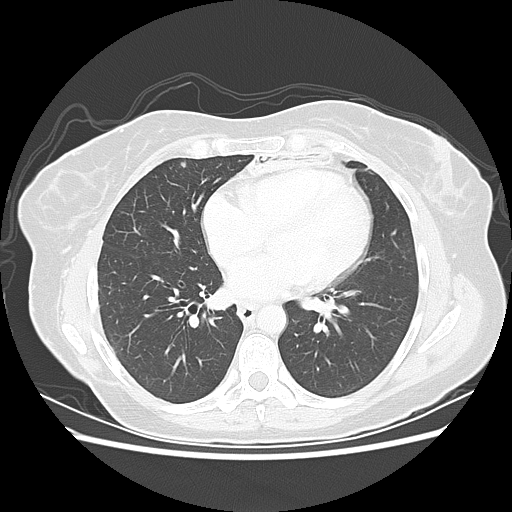
Axial chest CT slice 74 of 133 (counted from the lowest slice); tube voltage 120 kVp, convolution kernel LUNG; slices 2.50 mm thick, image width 360 mm.
Pulmonary nodule, outlined by one of the four readers. Box on this slice left=181, top=161, right=186, bottom=168, that reader's outline on this slice; longest diameter on this slice 5.1 mm. That reader's ratings, for the whole nodule: texture 5/5 (solid); margin 4/5; sphericity 4/5; calcification absent; internal structure soft tissue; subtlety 2/5; malignancy likelihood 3/5. Scale key (1–5): texture non-solid→solid, margin indistinct→circumscribed, sphericity linear→round, subtlety extremely subtle→obvious, malignancy likelihood highly unlikely→highly suspicious of cancer. Box edges are in pixels from the top-left corner of the image.